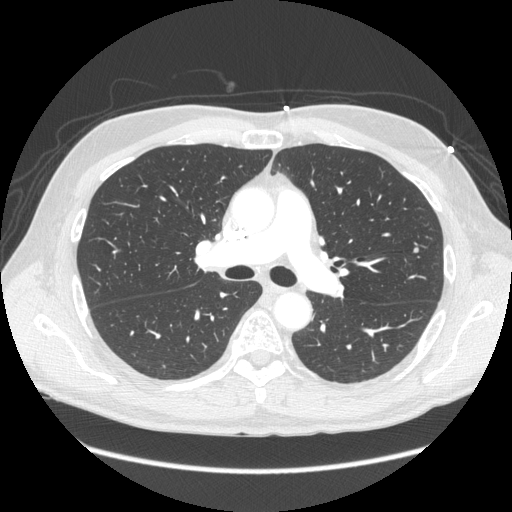
Axial chest CT slice 153 of 261 (counted from the lowest slice); 1.25 mm thick, image width 400 mm. Pulmonary nodule, outlined by two of the four readers. Box on this slice left=413, top=247, right=419, bottom=253, the union of the readers' outlines on this slice; median longest diameter on this slice 5.6 mm (readers' outlines 5.6 mm). Median ratings and the readers' spread, for the whole nodule: texture 5/5 (solid), both readers agreeing; median margin 4.5/5 (readers ranged 4/5 to 5/5 (circumscribed)); sphericity 5/5 (round), both readers agreeing; calcification absent from both readers; internal structure soft tissue from both readers; subtlety 1.5/5 at the median of two readers, spread 1–2; median malignancy likelihood 2.5/5 (readers ranged 2–3). Scale key (1–5): texture non-solid→solid, margin indistinct→circumscribed, sphericity linear→round, subtlety extremely subtle→obvious, malignancy likelihood highly unlikely→highly suspicious of cancer. Box edges are in pixels from the top-left corner of the image.
Acquired at 120 kVp and reconstructed with the STANDARD kernel.